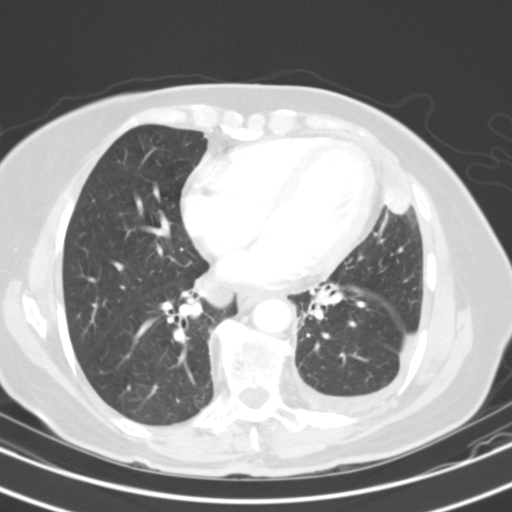
Chest CT, axial plane, 130 kVp, kernel B31s. Slice 59/121 from the bottom of the scan; thickness 3.00 mm; image width 314 mm.
Pulmonary nodule at left=385, top=186, right=411, bottom=215 (box = the union of the readers' outlines on this slice), outlined by two of the four readers; median longest diameter on this slice 18.6 mm (readers' outlines 18.2–18.9 mm). Ratings, median across the readers with their spread, for the whole nodule: texture 5/5 (solid), both readers agreeing; median margin 3.5/5 (readers ranged 3/5 to 4/5); sphericity 4.5/5 at the median of two readers, spread 4/5 to 5/5 (round); calcification absent, both readers agreeing; internal structure soft tissue, both readers agreeing; median subtlety 4/5 (readers ranged 3–5); median malignancy likelihood 3.5/5 (readers ranged 3–4). Scale key (1–5): texture non-solid→solid, margin indistinct→circumscribed, sphericity linear→round, subtlety extremely subtle→obvious, malignancy likelihood highly unlikely→highly suspicious of cancer. Box edges are in pixels from the top-left corner of the image.